One axial slice (146 of 245, counting up from the lowest) of a chest CT acquired at 120 kVp with the STANDARD kernel; the image is 280 mm wide and the slice is 2.50 mm thick.
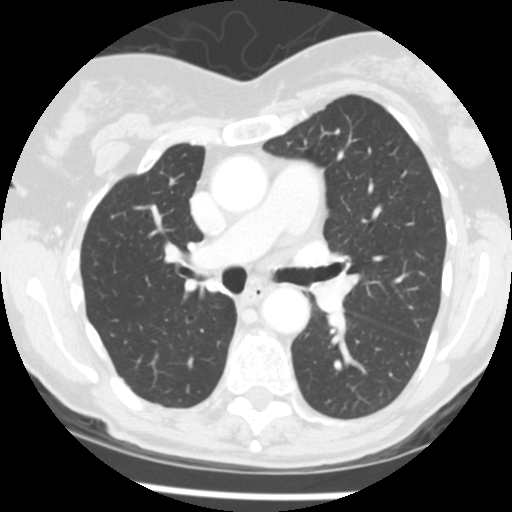
No nodule 3 mm or larger was outlined here by any reader.